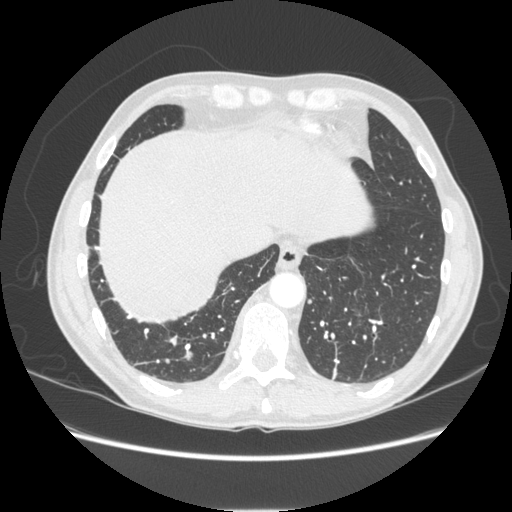
One axial slice (62 of 253, counting up from the lowest) of a chest CT acquired at 120 kVp with the STANDARD kernel; the image is 380 mm wide and the slice is 1.25 mm thick.
Two pulmonary nodules on this slice, listed from the image's left to its right. (1) Pulmonary nodule, outlined by all four readers. Box on this slice left=182, top=343, right=194, bottom=361, the union of the readers' outlines on this slice; longest diameter on this slice 9.3 mm on average over the four outlines (7.0–12.8 mm). Ratings, by the readers' most common answer with dissent counted, for the whole nodule: texture 5/5 (solid), all four readers agreeing; margin 5/5 (circumscribed) from all four readers; most readers (three of four) put sphericity at 5/5 (round), others 4/5 (one); calcification absent from all four readers; internal structure soft tissue from all four readers; subtlety 5/5 by two of four readers; the rest gave 3/5 (one), 4/5 (one); malignancy likelihood split among the readers: 2/5 (one), 3/5 (one), 4/5 (one), 5/5 (one). (2) Pulmonary nodule at left=308, top=299, right=312, bottom=304 (box = that reader's outline on this slice), outlined by one of the four readers; longest diameter on this slice 4.3 mm. Ratings by that reader, for the whole nodule: texture 5/5 (solid); margin 5/5 (circumscribed); sphericity 5/5 (round); calcification absent; internal structure soft tissue; subtlety 1/5; malignancy likelihood 2/5. Scale key (1–5): texture non-solid→solid, margin indistinct→circumscribed, sphericity linear→round, subtlety extremely subtle→obvious, malignancy likelihood highly unlikely→highly suspicious of cancer. Box edges are in pixels from the top-left corner of the image.